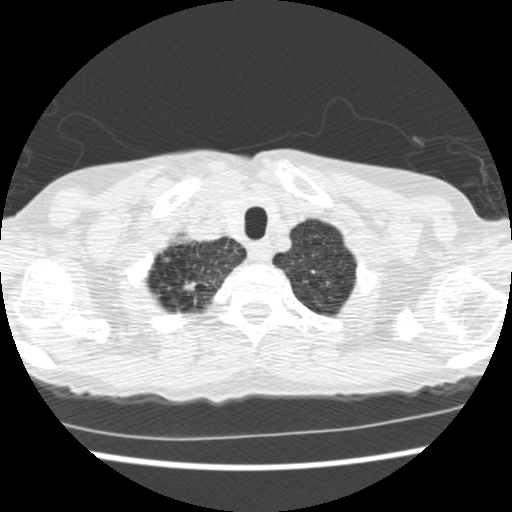
Axial slice 485 of 541 of a chest CT (slice 1 is the lowest), reconstructed with the STANDARD kernel at 120 kVp; 1.25 mm slice thickness and 300 mm image width.
Pulmonary nodule at left=184, top=282, right=196, bottom=290 (box = that reader's outline on this slice), outlined by one of the four readers; longest diameter on this slice 7.9 mm. Ratings by that reader, for the whole nodule: texture 5/5 (solid); margin 1/5 (indistinct); sphericity 2/5; calcification absent; internal structure soft tissue; subtlety 4/5; malignancy likelihood 4/5. Scale key (1–5): texture non-solid→solid, margin indistinct→circumscribed, sphericity linear→round, subtlety extremely subtle→obvious, malignancy likelihood highly unlikely→highly suspicious of cancer. Box edges are in pixels from the top-left corner of the image.